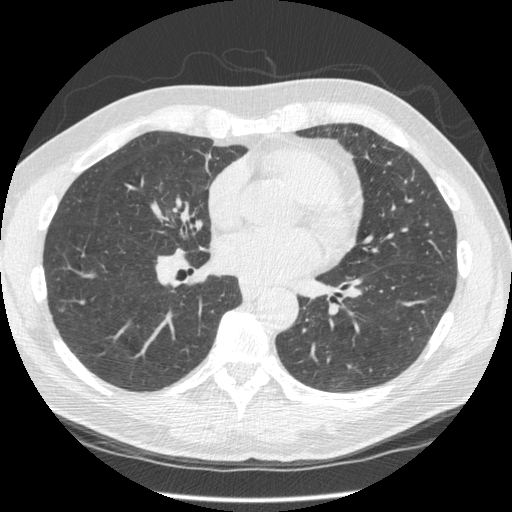
Axial chest CT slice 237 of 545 (counted from the lowest slice); 1.25 mm thick, image width 360 mm. Pulmonary nodule outlined by all four readers, two of them on this slice; box left=55, top=304, right=66, bottom=312 (the union of the readers' outlines on this slice); median longest diameter on this slice 7.1 mm (readers' outlines 5.7–8.5 mm). Median ratings and the readers' spread, for the whole nodule: texture 5/5 (solid), all four readers agreeing; margin 4/5 at the median of four readers, spread 3/5 to 5/5 (circumscribed); median sphericity 3.5/5 (readers ranged 2/5 to 5/5 (round)); calcification absent from all four readers; internal structure soft tissue, all four readers agreeing; subtlety 3.5/5 at the median of four readers, spread 3–5; median malignancy likelihood 3/5 (readers ranged 2–5). Scale key (1–5): texture non-solid→solid, margin indistinct→circumscribed, sphericity linear→round, subtlety extremely subtle→obvious, malignancy likelihood highly unlikely→highly suspicious of cancer. Box edges are in pixels from the top-left corner of the image.
Acquired at 120 kVp and reconstructed with the STANDARD kernel.